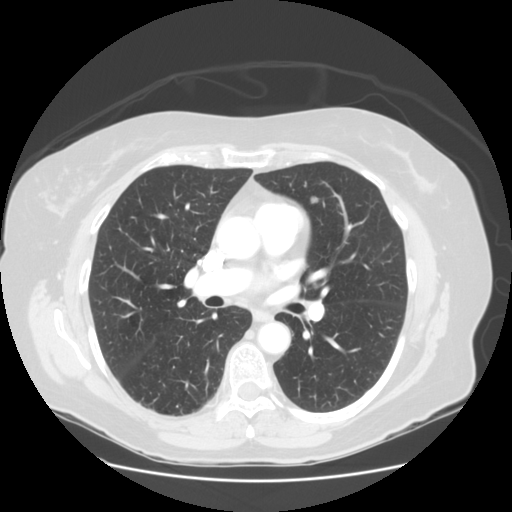
Chest CT, axial plane, 120 kVp, kernel STANDARD. Slice 73/128 from the bottom of the scan; thickness 2.50 mm; image width 380 mm.
Pulmonary nodule outlined by all four readers; box left=309, top=196, right=319, bottom=204 (the union of the readers' outlines on this slice); longest diameter on this slice 7.0 mm on average over the four outlines (6.0–7.6 mm). The readers' prevailing ratings and who disagreed, for the whole nodule: most readers (three of four) put texture at 5/5 (solid), others 4/5 (one); margin split among the readers: 4/5 (two), 5/5 (circumscribed) (two); sphericity 5/5 (round) by two of four readers; the rest gave 3/5 (ovoid) (one), 4/5 (one); calcification absent from all four readers; internal structure soft tissue from all four readers; subtlety 4/5 by three of four readers; the rest gave 3/5 (one); malignancy likelihood 3/5 by two of four readers; the rest gave 2/5 (one), 4/5 (one). Scale key (1–5): texture non-solid→solid, margin indistinct→circumscribed, sphericity linear→round, subtlety extremely subtle→obvious, malignancy likelihood highly unlikely→highly suspicious of cancer. Box edges are in pixels from the top-left corner of the image.